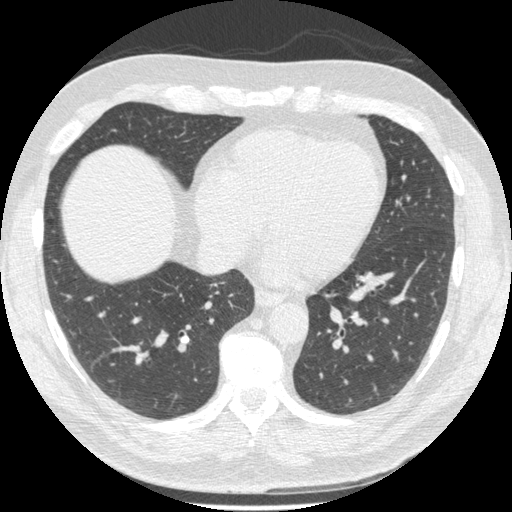
One axial slice (216 of 557, counting up from the lowest) of a chest CT acquired at 120 kVp with the STANDARD kernel; the image is 360 mm wide and the slice is 1.25 mm thick.
Pulmonary nodule outlined by all four readers; box left=179, top=335, right=190, bottom=345 (the union of the readers' outlines on this slice); the four outlines give a longest diameter on this slice between 6.3 and 9.0 mm. The readers' ratings, as ranges where they differ, for the whole nodule: texture 5/5 (solid) from all four readers; margin 5/5 (circumscribed) from all four readers; sphericity from 3/5 (ovoid) to 5/5 (round) across the four readers; calcification: solid calcification (three), absent (one); internal structure soft tissue from all four readers; subtlety rated between 3 and 5 out of 5 by the four readers; malignancy likelihood 1–2/5 (the readers disagree). Scale key (1–5): texture non-solid→solid, margin indistinct→circumscribed, sphericity linear→round, subtlety extremely subtle→obvious, malignancy likelihood highly unlikely→highly suspicious of cancer. Box edges are in pixels from the top-left corner of the image.